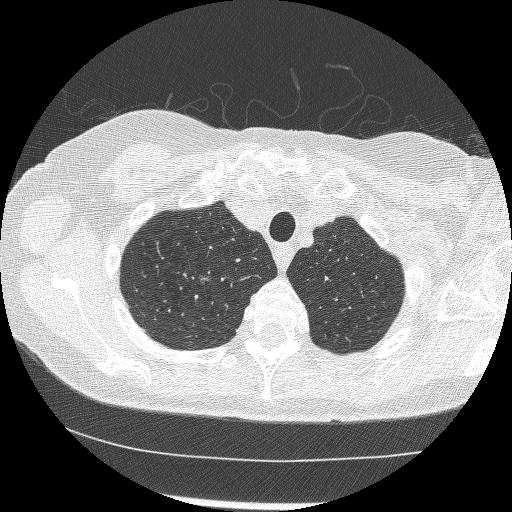
Axial chest CT slice 212 of 246 (counted from the lowest slice); 1.25 mm thick, image width 300 mm. Pulmonary nodule at left=199, top=275, right=208, bottom=281 (box = the one reader's outline on this slice), outlined by all four readers, one of them on this slice; longest diameter on this slice 5.6 mm. Median ratings and the readers' spread, for the whole nodule: texture 4.5/5 at the median of four readers, spread 3/5 (part-solid) to 5/5 (solid); median margin 2.5/5 (readers ranged 1/5 (indistinct) to 3/5); sphericity 2/5 at the median of four readers, spread 2/5 to 3/5 (ovoid); calcification absent, all four readers agreeing; internal structure soft tissue, all four readers agreeing; subtlety 3.5/5 at the median of four readers, spread 3–5; malignancy likelihood 4/5 at the median of four readers, spread 3–5. Scale key (1–5): texture non-solid→solid, margin indistinct→circumscribed, sphericity linear→round, subtlety extremely subtle→obvious, malignancy likelihood highly unlikely→highly suspicious of cancer. Box edges are in pixels from the top-left corner of the image.
Acquired at 120 kVp and reconstructed with the BONE kernel.